Axial chest CT slice 200 of 280 (counted from the lowest slice); tube voltage 120 kVp, convolution kernel B; slices 2.00 mm thick, image width 346 mm.
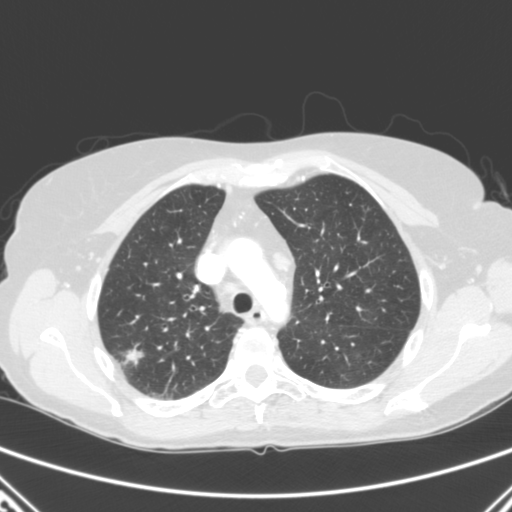
Pulmonary nodule at left=119, top=344, right=145, bottom=368 (box = the union of the readers' outlines on this slice), outlined three times (the source holds two more outlines, not used); median longest diameter on this slice 17.2 mm (readers' outlines 16.4–17.8 mm). Ratings, median across the readers with their spread, for the whole nodule: texture 5/5 (solid) at the median of three readers, spread 4/5 to 5/5 (solid); median margin 3/5 (readers ranged 3/5 to 4/5); median sphericity 3/5 (ovoid) (readers ranged 2/5 to 5/5 (round)); calcification absent from all three readers; internal structure soft tissue from all three readers; subtlety 5/5 from all three readers; median malignancy likelihood 5/5 (readers ranged 4–5). Scale key (1–5): texture non-solid→solid, margin indistinct→circumscribed, sphericity linear→round, subtlety extremely subtle→obvious, malignancy likelihood highly unlikely→highly suspicious of cancer. Box edges are in pixels from the top-left corner of the image.